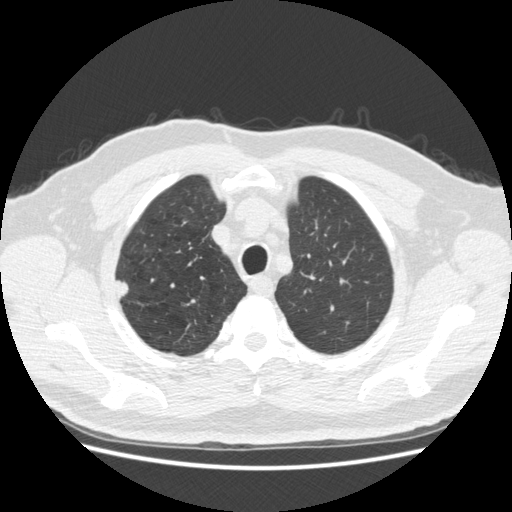
This is axial slice 383 of 465 (slice 1 is the lowest) of a chest CT; the image is 360 mm wide and the slice is 1.25 mm thick. Pulmonary nodule outlined by all four readers; box left=114, top=279, right=129, bottom=300 (the union of the readers' outlines on this slice); the four outlines give a longest diameter on this slice between 11.6 and 14.0 mm. The readers' ratings, as ranges where they differ, for the whole nodule: texture 5/5 (solid) from all four readers; margin from 4/5 to 5/5 (circumscribed) across the four readers; sphericity from 3/5 (ovoid) to 5/5 (round) across the four readers; calcification absent, all four readers agreeing; internal structure soft tissue from all four readers; subtlety from 4/5 to 5/5 across the four readers; malignancy likelihood rated between 2 and 5 out of 5 by the four readers. Scale key (1–5): texture non-solid→solid, margin indistinct→circumscribed, sphericity linear→round, subtlety extremely subtle→obvious, malignancy likelihood highly unlikely→highly suspicious of cancer. Box edges are in pixels from the top-left corner of the image.
Scan settings: 120 kVp, STANDARD reconstruction kernel.